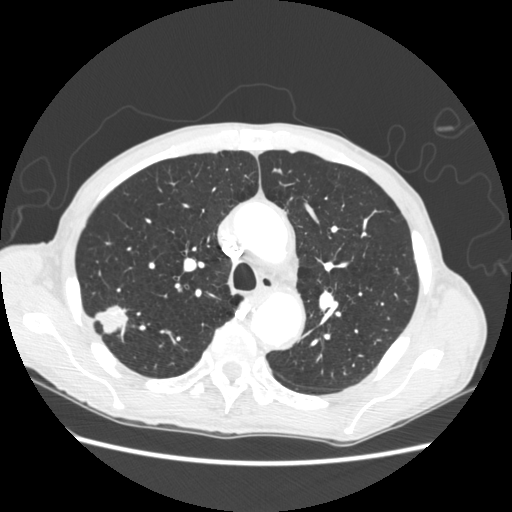
Chest CT, axial plane, 120 kVp, kernel STANDARD. Slice 169/248 from the bottom of the scan; thickness 1.25 mm; image width 360 mm.
Pulmonary nodule, outlined by all four readers. Box on this slice left=94, top=304, right=129, bottom=335, the union of the readers' outlines on this slice; longest diameter on this slice 24.3 mm on average over the four outlines (23.5–25.0 mm). The readers' prevailing ratings and who disagreed, for the whole nodule: texture 5/5 (solid), all four readers agreeing; margin 5/5 (circumscribed) by two of four readers; the rest gave 2/5 (one), 4/5 (one); most readers (three of four) put sphericity at 3/5 (ovoid), others 4/5 (one); calcification absent from all four readers; internal structure soft tissue, all four readers agreeing; subtlety 5/5, all four readers agreeing; malignancy likelihood 5/5 by three of four readers; the rest gave 3/5 (one). Scale key (1–5): texture non-solid→solid, margin indistinct→circumscribed, sphericity linear→round, subtlety extremely subtle→obvious, malignancy likelihood highly unlikely→highly suspicious of cancer. Box edges are in pixels from the top-left corner of the image.